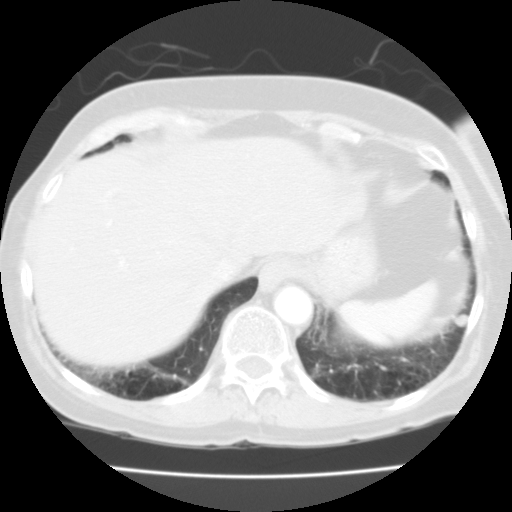
Axial chest CT slice 29 of 109 (counted from the lowest slice); tube voltage 135 kVp, convolution kernel FC01; slices 3.00 mm thick, image width 314 mm.
Pulmonary nodule outlined by all four readers; box left=455, top=314, right=468, bottom=327 (the union of the readers' outlines on this slice); median longest diameter on this slice 8.7 mm (readers' outlines 8.3–9.6 mm). Median ratings and the readers' spread, for the whole nodule: median texture 5/5 (solid) (readers ranged 4/5 to 5/5 (solid)); margin 4/5 at the median of four readers, spread 3/5 to 5/5 (circumscribed); median sphericity 3.5/5 (readers ranged 3/5 (ovoid) to 5/5 (round)); calcification absent, all four readers agreeing; internal structure soft tissue from all four readers; subtlety 2.5/5 at the median of four readers, spread 2–4; median malignancy likelihood 2.5/5 (readers ranged 2–4). Scale key (1–5): texture non-solid→solid, margin indistinct→circumscribed, sphericity linear→round, subtlety extremely subtle→obvious, malignancy likelihood highly unlikely→highly suspicious of cancer. Box edges are in pixels from the top-left corner of the image.